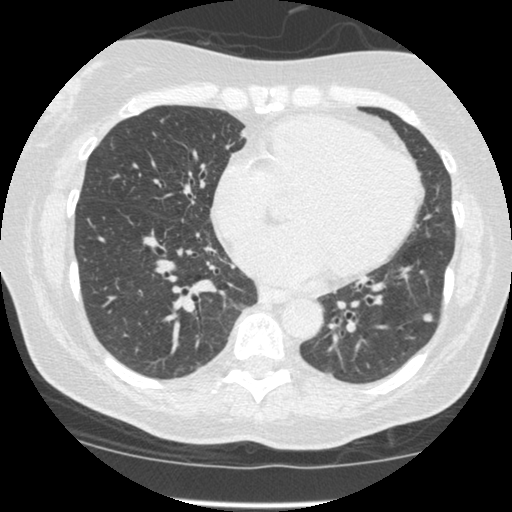
This is axial slice 171 of 449 (slice 1 is the lowest) of a chest CT; the image is 320 mm wide and the slice is 1.25 mm thick. Pulmonary nodule at left=422, top=313, right=434, bottom=322 (box = the union of the readers' outlines on this slice), outlined by all four readers; longest diameter on this slice 6.2–7.8 mm across the four outlines. Ratings across the readers, for the whole nodule: texture from 1/5 (non-solid) to 5/5 (solid) across the four readers; margin from 3/5 to 5/5 (circumscribed) across the four readers; sphericity from 3/5 (ovoid) to 5/5 (round) across the four readers; calcification absent, all four readers agreeing; internal structure soft tissue, all four readers agreeing; subtlety 3–4/5 (the readers disagree); malignancy likelihood 3/5, all four readers agreeing. Scale key (1–5): texture non-solid→solid, margin indistinct→circumscribed, sphericity linear→round, subtlety extremely subtle→obvious, malignancy likelihood highly unlikely→highly suspicious of cancer. Box edges are in pixels from the top-left corner of the image.
Acquired at 120 kVp and reconstructed with the STANDARD kernel.